Chest CT, axial plane, 120 kVp, kernel B70f. Slice 160/368 from the bottom of the scan; thickness 2.00 mm; image width 319 mm.
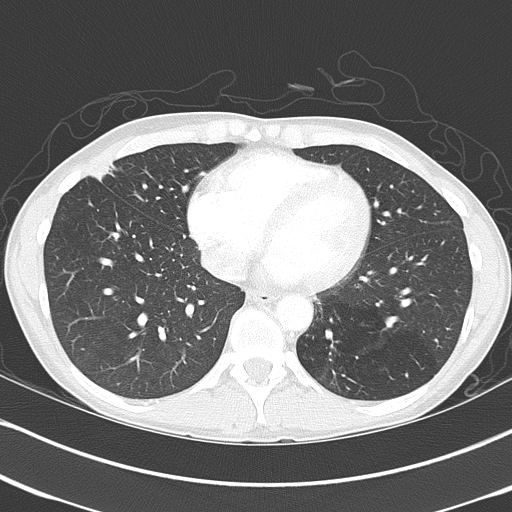
Pulmonary nodule outlined by all four readers, two of them on this slice; box left=87, top=163, right=118, bottom=184 (the union of the readers' outlines on this slice); median longest diameter on this slice 17.0 mm (readers' outlines 14.2–19.8 mm). Median ratings and the readers' spread, for the whole nodule: texture 5/5 (solid), all four readers agreeing; median margin 4/5 (readers ranged 2/5 to 5/5 (circumscribed)); median sphericity 3/5 (ovoid) (readers ranged 2/5 to 3/5 (ovoid)); calcification split among the readers: laminated calcification (one), absent (one), popcorn calcification (one), non-central calcification (one); internal structure soft tissue from all four readers; subtlety 5/5 from all four readers; malignancy likelihood 3/5 at the median of four readers, spread 1–5. Scale key (1–5): texture non-solid→solid, margin indistinct→circumscribed, sphericity linear→round, subtlety extremely subtle→obvious, malignancy likelihood highly unlikely→highly suspicious of cancer. Box edges are in pixels from the top-left corner of the image.